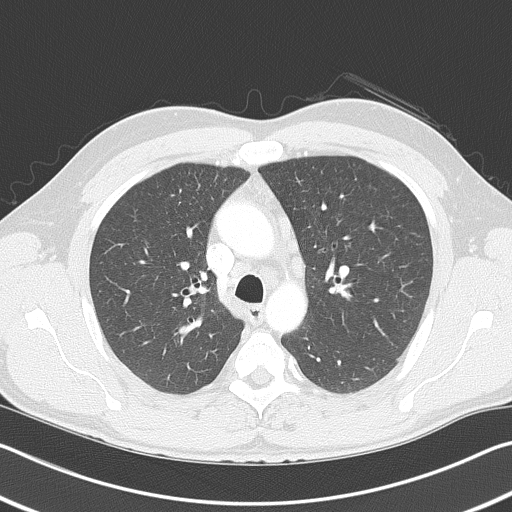
Chest CT, axial plane, 120 kVp, kernel B70f. Slice 283/368 from the bottom of the scan; thickness 2.00 mm; image width 338 mm.
The readers outlined no nodule of 3 mm or more on this slice.